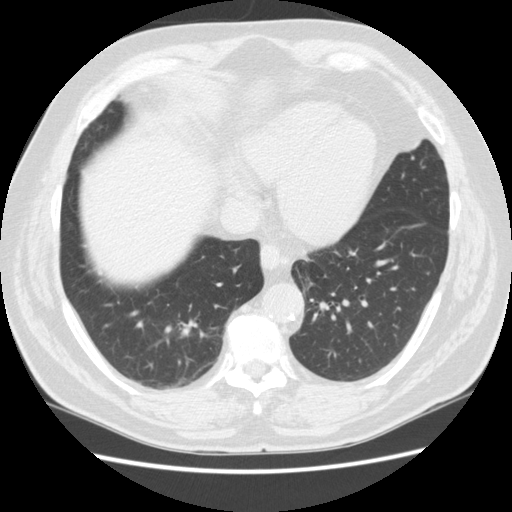
Axial chest CT slice 55 of 148 (counted from the lowest slice); tube voltage 120 kVp, convolution kernel STANDARD; slices 2.50 mm thick, image width 360 mm.
Pulmonary nodule, outlined by one of the four readers. Box on this slice left=98, top=270, right=103, bottom=275, that reader's outline on this slice; longest diameter on this slice 3.8 mm. That reader's ratings, for the whole nodule: texture 5/5 (solid); margin 5/5 (circumscribed); sphericity 5/5 (round); calcification absent; internal structure soft tissue; subtlety 5/5; malignancy likelihood 3/5. Scale key (1–5): texture non-solid→solid, margin indistinct→circumscribed, sphericity linear→round, subtlety extremely subtle→obvious, malignancy likelihood highly unlikely→highly suspicious of cancer. Box edges are in pixels from the top-left corner of the image.